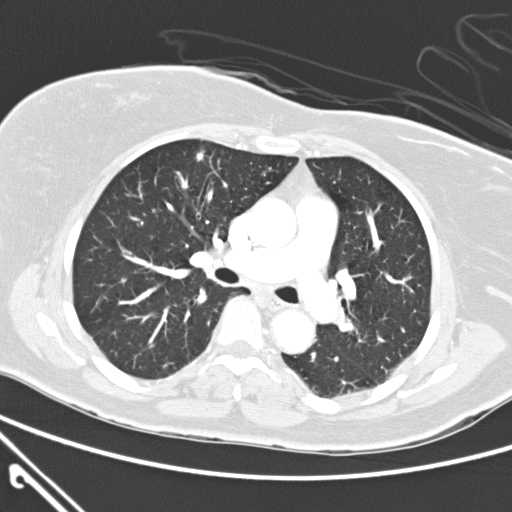
Axial slice 162 of 300 of a chest CT (slice 1 is the lowest), reconstructed with the D kernel at 120 kVp; 2.00 mm slice thickness and 323 mm image width.
Pulmonary nodule, outlined by three of the four readers. Box on this slice left=196, top=150, right=205, bottom=162, the union of the readers' outlines on this slice; median longest diameter on this slice 7.9 mm (readers' outlines 7.4–8.8 mm). Ratings, median across the readers with their spread, for the whole nodule: texture 5/5 (solid) at the median of three readers, spread 4/5 to 5/5 (solid); margin 4/5 at the median of three readers, spread 3/5 to 4/5; sphericity 4/5, all three readers agreeing; calcification absent, all three readers agreeing; internal structure soft tissue from all three readers; subtlety 3/5 at the median of three readers, spread 3–5; median malignancy likelihood 3/5 (readers ranged 2–4). Scale key (1–5): texture non-solid→solid, margin indistinct→circumscribed, sphericity linear→round, subtlety extremely subtle→obvious, malignancy likelihood highly unlikely→highly suspicious of cancer. Box edges are in pixels from the top-left corner of the image.